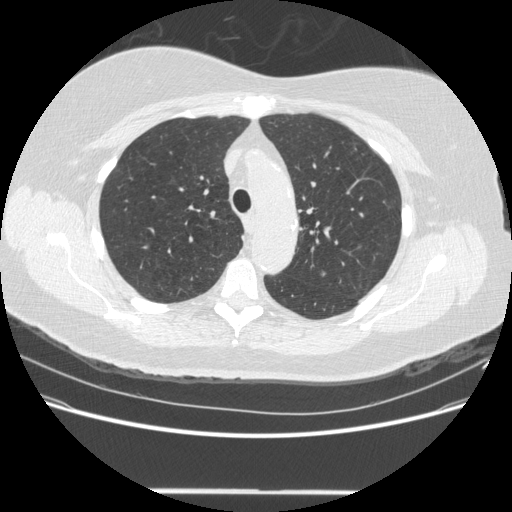
Chest CT, axial plane, 120 kVp, kernel STANDARD. Slice 350/481 from the bottom of the scan; thickness 1.25 mm; image width 380 mm.
Pulmonary nodule outlined by three of the four readers; box left=320, top=270, right=327, bottom=278 (the union of the readers' outlines on this slice); longest diameter on this slice 5.7 mm on average over the three outlines (4.7–6.4 mm). Ratings, by the readers' most common answer with dissent counted, for the whole nodule: texture split among the readers: 3/5 (part-solid) (one), 4/5 (one), 5/5 (solid) (one); margin split among the readers: 2/5 (one), 3/5 (one), 4/5 (one); most readers (two of three) put sphericity at 4/5, others 3/5 (ovoid) (one); calcification absent, all three readers agreeing; internal structure soft tissue, all three readers agreeing; subtlety split among the readers: 2/5 (one), 3/5 (one), 4/5 (one); malignancy likelihood 3/5 by two of three readers; the rest gave 2/5 (one). Scale key (1–5): texture non-solid→solid, margin indistinct→circumscribed, sphericity linear→round, subtlety extremely subtle→obvious, malignancy likelihood highly unlikely→highly suspicious of cancer. Box edges are in pixels from the top-left corner of the image.